Axial slice 98 of 127 of a chest CT (slice 1 is the lowest), reconstructed with the B31f kernel at 120 kVp; 3.00 mm slice thickness and 275 mm image width.
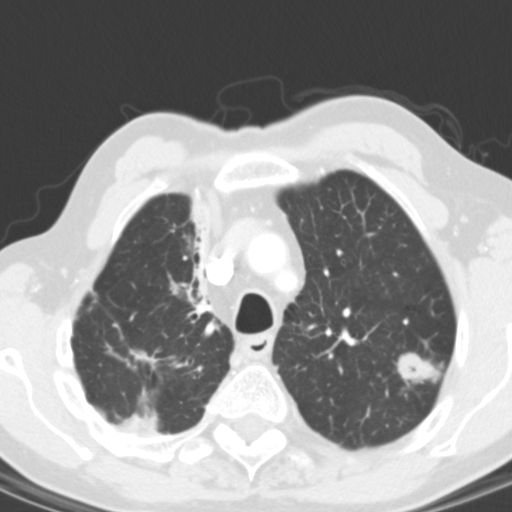
Pulmonary nodule, outlined by all four readers. Box on this slice left=396, top=352, right=444, bottom=386, the union of the readers' outlines on this slice; longest diameter on this slice 25.2 mm on average over the four outlines (24.1–25.7 mm). The readers' prevailing ratings and who disagreed, for the whole nodule: texture 5/5 (solid) by three of four readers; the rest gave 4/5 (one); margin split among the readers: 2/5 (one), 3/5 (one), 4/5 (one), 5/5 (circumscribed) (one); sphericity 4/5 by three of four readers; the rest gave 3/5 (ovoid) (one); calcification absent, all four readers agreeing; internal structure soft tissue, all four readers agreeing; most readers (three of four) put subtlety at 5/5, others 4/5 (one); malignancy likelihood split among the readers: 2/5 (one), 3/5 (one), 4/5 (one), 5/5 (one). Scale key (1–5): texture non-solid→solid, margin indistinct→circumscribed, sphericity linear→round, subtlety extremely subtle→obvious, malignancy likelihood highly unlikely→highly suspicious of cancer. Box edges are in pixels from the top-left corner of the image.